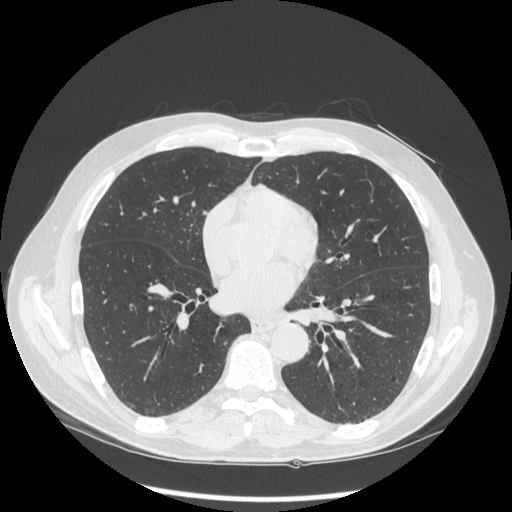
Axial slice 134 of 297 of a chest CT (slice 1 is the lowest), reconstructed with the STANDARD kernel at 120 kVp; 1.25 mm slice thickness and 403 mm image width.
Pulmonary nodule at left=86, top=288, right=91, bottom=292 (box = the union of the readers' outlines on this slice), outlined by all four readers; the four outlines give a longest diameter on this slice between 2.8 and 4.2 mm. Ratings across the readers, for the whole nodule: texture from 1/5 (non-solid) to 3/5 (part-solid) across the four readers; margin from 1/5 (indistinct) to 5/5 (circumscribed) across the four readers; sphericity from 3/5 (ovoid) to 5/5 (round) across the four readers; calcification absent from all four readers; internal structure soft tissue, all four readers agreeing; subtlety 1–4/5 (the readers disagree); malignancy likelihood 2–4/5 (the readers disagree). Scale key (1–5): texture non-solid→solid, margin indistinct→circumscribed, sphericity linear→round, subtlety extremely subtle→obvious, malignancy likelihood highly unlikely→highly suspicious of cancer. Box edges are in pixels from the top-left corner of the image.